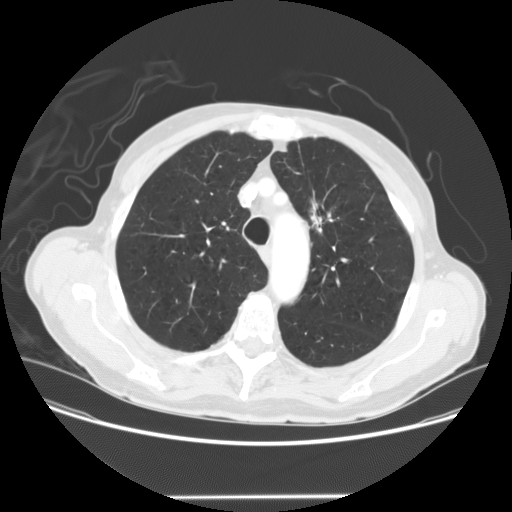
Axial slice 114 of 147 of a chest CT (slice 1 is the lowest), reconstructed with the STANDARD kernel at 120 kVp; 2.50 mm slice thickness and 400 mm image width.
Pulmonary nodule outlined by all four readers; box left=308, top=199, right=325, bottom=232 (the union of the readers' outlines on this slice); longest diameter on this slice 15.8–27.2 mm across the four outlines. Ratings across the readers, for the whole nodule: texture from 3/5 (part-solid) to 5/5 (solid) across the four readers; margin from 2/5 to 5/5 (circumscribed) across the four readers; sphericity 3/5 (ovoid), all four readers agreeing; calcification absent, all four readers agreeing; internal structure soft tissue, all four readers agreeing; subtlety 4–5/5 (the readers disagree); malignancy likelihood from 3/5 to 5/5 across the four readers. Scale key (1–5): texture non-solid→solid, margin indistinct→circumscribed, sphericity linear→round, subtlety extremely subtle→obvious, malignancy likelihood highly unlikely→highly suspicious of cancer. Box edges are in pixels from the top-left corner of the image.